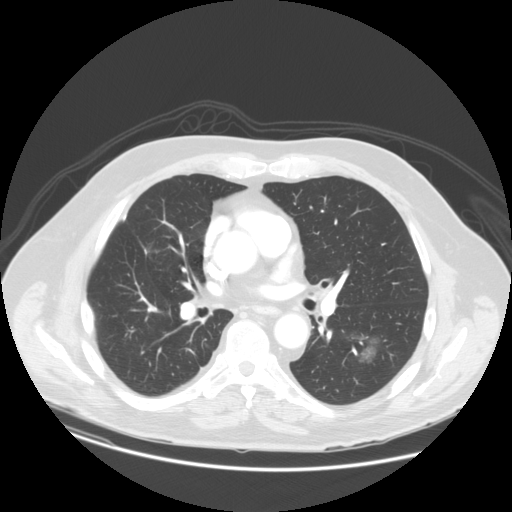
Chest CT, axial plane, 120 kVp, kernel STANDARD. Slice 67/140 from the bottom of the scan; thickness 2.50 mm; image width 420 mm.
Pulmonary nodule at left=351, top=333, right=382, bottom=366 (box = that reader's outline on this slice), outlined by one of the four readers; longest diameter on this slice 31.0 mm. Ratings by that reader, for the whole nodule: texture 1/5 (non-solid); margin 2/5; sphericity 5/5 (round); calcification absent; internal structure soft tissue; subtlety 1/5; malignancy likelihood 2/5. Scale key (1–5): texture non-solid→solid, margin indistinct→circumscribed, sphericity linear→round, subtlety extremely subtle→obvious, malignancy likelihood highly unlikely→highly suspicious of cancer. Box edges are in pixels from the top-left corner of the image.